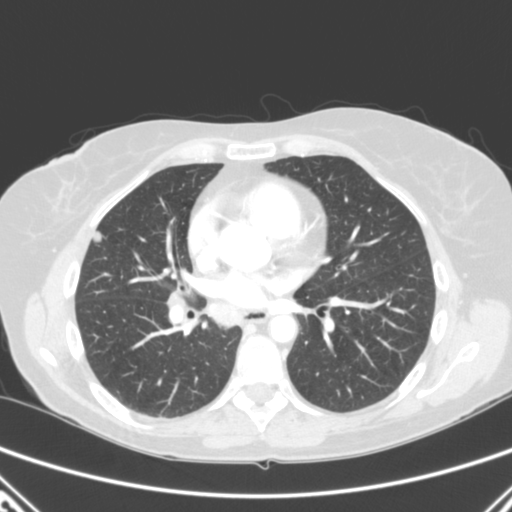
One axial slice (139 of 280, counting up from the lowest) of a chest CT acquired at 120 kVp with the B kernel; the image is 346 mm wide and the slice is 2.00 mm thick.
Pulmonary nodule outlined by all four readers; box left=93, top=231, right=102, bottom=243 (the union of the readers' outlines on this slice); longest diameter on this slice 8.0 mm on average over the four outlines (7.3–9.2 mm). Ratings, by the readers' most common answer with dissent counted, for the whole nodule: texture 5/5 (solid) by three of four readers; the rest gave 4/5 (one); margin 5/5 (circumscribed) by three of four readers; the rest gave 4/5 (one); sphericity 4/5 by two of four readers; the rest gave 3/5 (ovoid) (one), 5/5 (round) (one); calcification absent from all four readers; internal structure soft tissue from all four readers; subtlety split among the readers: 4/5 (two), 5/5 (two); malignancy likelihood 4/5 by three of four readers; the rest gave 3/5 (one). Scale key (1–5): texture non-solid→solid, margin indistinct→circumscribed, sphericity linear→round, subtlety extremely subtle→obvious, malignancy likelihood highly unlikely→highly suspicious of cancer. Box edges are in pixels from the top-left corner of the image.